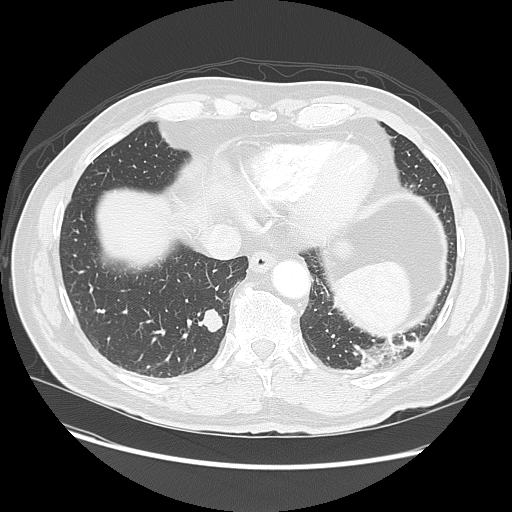
Axial slice 35 of 135 of a chest CT (slice 1 is the lowest), reconstructed with the LUNG kernel at 120 kVp; 2.50 mm slice thickness and 400 mm image width.
Pulmonary nodule, outlined by all four readers. Box on this slice left=202, top=308, right=224, bottom=333, the union of the readers' outlines on this slice; longest diameter on this slice 18.6 mm on average over the four outlines (17.6–19.2 mm). The readers' prevailing ratings and who disagreed, for the whole nodule: texture 5/5 (solid), all four readers agreeing; margin split among the readers: 4/5 (two), 5/5 (circumscribed) (two); sphericity split among the readers: 3/5 (ovoid) (two), 4/5 (two); calcification absent, all four readers agreeing; internal structure soft tissue from all four readers; subtlety 5/5 by three of four readers; the rest gave 4/5 (one); malignancy likelihood 4/5 by two of four readers; the rest gave 2/5 (one), 5/5 (one). Scale key (1–5): texture non-solid→solid, margin indistinct→circumscribed, sphericity linear→round, subtlety extremely subtle→obvious, malignancy likelihood highly unlikely→highly suspicious of cancer. Box edges are in pixels from the top-left corner of the image.